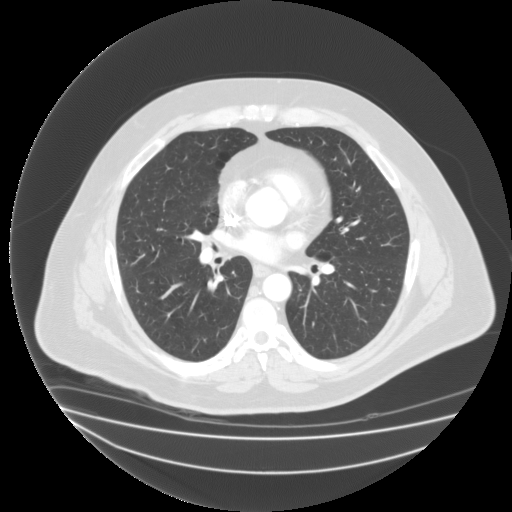
One axial slice (97 of 183, counting up from the lowest) of a chest CT acquired at 135 kVp with the FC03 kernel; the image is 484 mm wide and the slice is 2.00 mm thick.
Pulmonary nodule outlined by three of the four readers; box left=200, top=193, right=217, bottom=207 (the union of the readers' outlines on this slice); longest diameter on this slice 18.4–18.7 mm across the three outlines. The readers' ratings, as ranges where they differ, for the whole nodule: texture 1/5 (non-solid), all three readers agreeing; margin from 2/5 to 3/5 across the three readers; sphericity from 3/5 (ovoid) to 4/5 across the three readers; calcification absent from all three readers; internal structure: soft tissue (two), fluid (one); subtlety rated between 2 and 5 out of 5 by the three readers; malignancy likelihood rated between 3 and 4 out of 5 by the three readers. Scale key (1–5): texture non-solid→solid, margin indistinct→circumscribed, sphericity linear→round, subtlety extremely subtle→obvious, malignancy likelihood highly unlikely→highly suspicious of cancer. Box edges are in pixels from the top-left corner of the image.